Axial chest CT slice 173 of 260 (counted from the lowest slice); tube voltage 120 kVp, convolution kernel B45f; slices 1.00 mm thick, image width 320 mm.
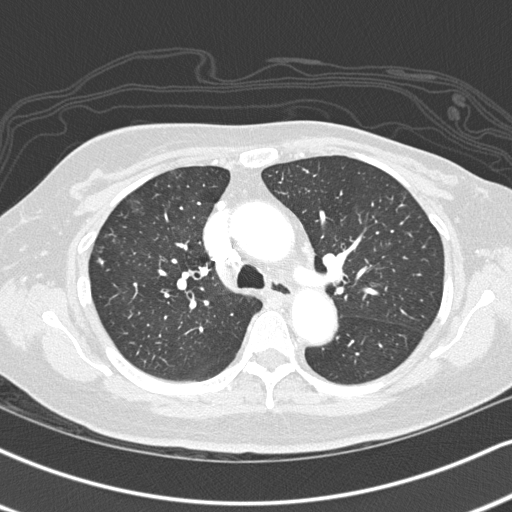
Pulmonary nodule, outlined by two of the four readers. Box on this slice left=96, top=257, right=104, bottom=267, the union of the readers' outlines on this slice; longest diameter on this slice 6.5 mm on average over the two outlines (5.8–7.3 mm). The readers' prevailing ratings and who disagreed, for the whole nodule: texture split among the readers: 2/5 (one), 5/5 (solid) (one); margin split among the readers: 1/5 (indistinct) (one), 5/5 (circumscribed) (one); sphericity split among the readers: 4/5 (one), 5/5 (round) (one); calcification absent from both readers; internal structure soft tissue, both readers agreeing; subtlety 3/5, both readers agreeing; malignancy likelihood 2/5, both readers agreeing. Scale key (1–5): texture non-solid→solid, margin indistinct→circumscribed, sphericity linear→round, subtlety extremely subtle→obvious, malignancy likelihood highly unlikely→highly suspicious of cancer. Box edges are in pixels from the top-left corner of the image.